One axial slice (48 of 132, counting up from the lowest) of a chest CT acquired at 140 kVp with the BONE kernel; the image is 360 mm wide and the slice is 2.50 mm thick.
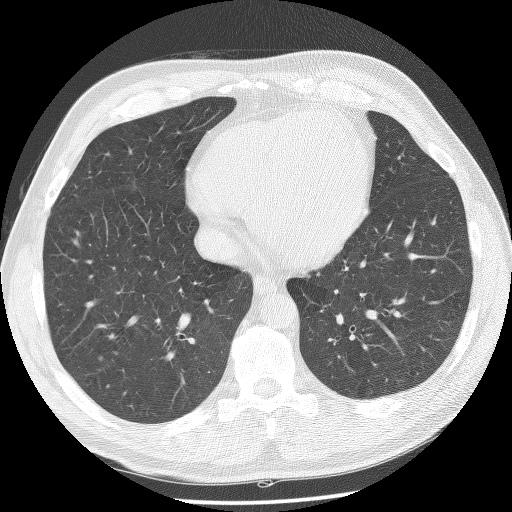
Pulmonary nodule, outlined by one of the four readers. Box on this slice left=99, top=356, right=103, bottom=361, that reader's outline on this slice; longest diameter on this slice 3.8 mm. Ratings by that reader, for the whole nodule: texture 5/5 (solid); margin 4/5; sphericity 4/5; calcification absent; internal structure soft tissue; subtlety 3/5; malignancy likelihood 3/5. Scale key (1–5): texture non-solid→solid, margin indistinct→circumscribed, sphericity linear→round, subtlety extremely subtle→obvious, malignancy likelihood highly unlikely→highly suspicious of cancer. Box edges are in pixels from the top-left corner of the image.